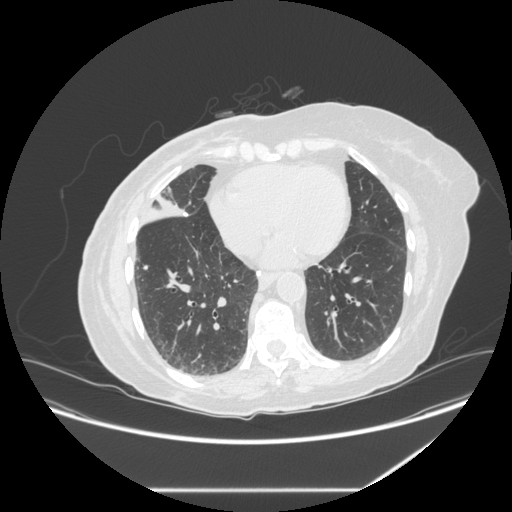
This is axial slice 125 of 281 (slice 1 is the lowest) of a chest CT; the image is 418 mm wide and the slice is 1.25 mm thick. Pulmonary nodule, outlined by all four readers. Box on this slice left=143, top=265, right=149, bottom=270, the union of the readers' outlines on this slice; median longest diameter on this slice 5.2 mm (readers' outlines 4.8–5.5 mm). Median ratings and the readers' spread, for the whole nodule: texture 5/5 (solid) from all four readers; median margin 5/5 (circumscribed) (readers ranged 4/5 to 5/5 (circumscribed)); sphericity 4.5/5 at the median of four readers, spread 3/5 (ovoid) to 5/5 (round); calcification: central calcification (three), absent (one); internal structure soft tissue from all four readers; subtlety 4/5 at the median of four readers, spread 1–5; median malignancy likelihood 1/5 (readers ranged 1–3). Scale key (1–5): texture non-solid→solid, margin indistinct→circumscribed, sphericity linear→round, subtlety extremely subtle→obvious, malignancy likelihood highly unlikely→highly suspicious of cancer. Box edges are in pixels from the top-left corner of the image.
Acquired at 120 kVp and reconstructed with the STANDARD kernel.